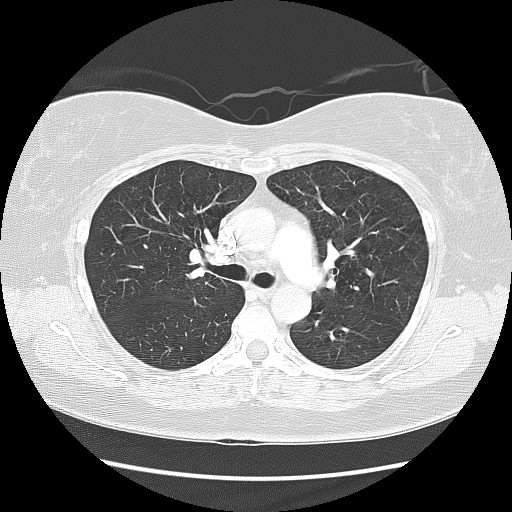
Slice 88/133 of a chest CT, counting up from the lowest; image width 360 mm, slice thickness 2.50 mm. No nodule of 3 mm or larger was outlined by any of the four readers on this slice.
Acquired at 120 kVp and reconstructed with the LUNG kernel.